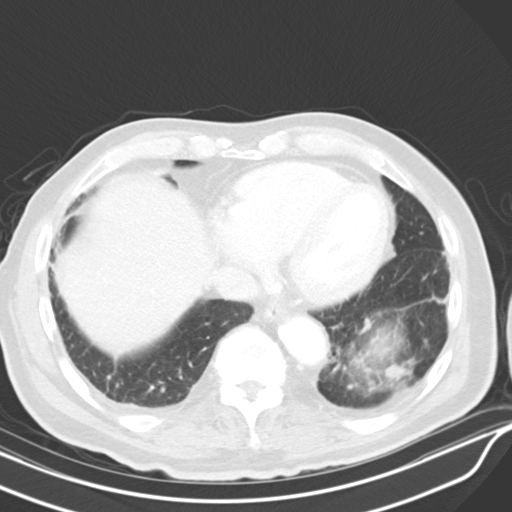
Axial chest CT slice 206 of 319 (counted from the lowest slice); tube voltage 130 kVp, convolution kernel B30s; slices 4.00 mm thick, image width 373 mm.
Pulmonary nodule, outlined by all four readers. Box on this slice left=384, top=363, right=410, bottom=379, the union of the readers' outlines on this slice; the four outlines give a longest diameter on this slice between 14.8 and 18.6 mm. Ratings across the readers, for the whole nodule: texture from 3/5 (part-solid) to 5/5 (solid) across the four readers; margin from 2/5 to 4/5 across the four readers; sphericity from 2/5 to 4/5 across the four readers; calcification absent, all four readers agreeing; internal structure soft tissue from all four readers; subtlety from 4/5 to 5/5 across the four readers; malignancy likelihood from 3/5 to 4/5 across the four readers. Scale key (1–5): texture non-solid→solid, margin indistinct→circumscribed, sphericity linear→round, subtlety extremely subtle→obvious, malignancy likelihood highly unlikely→highly suspicious of cancer. Box edges are in pixels from the top-left corner of the image.